Axial chest CT slice 189 of 280 (counted from the lowest slice); tube voltage 120 kVp, convolution kernel D; slices 2.00 mm thick, image width 321 mm.
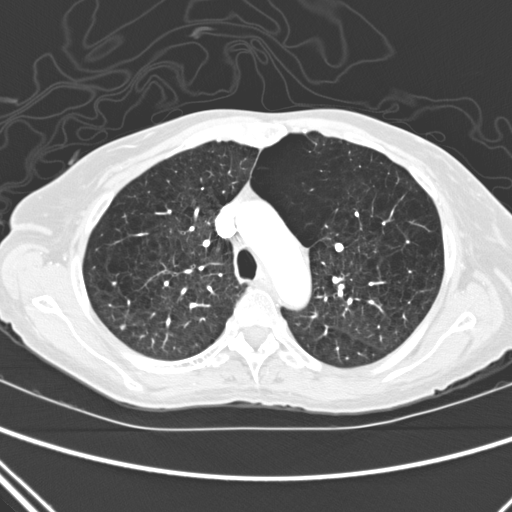
Pulmonary nodule outlined by two of the four readers; box left=120, top=324, right=126, bottom=330 (the union of the readers' outlines on this slice); longest diameter on this slice 4.0–4.5 mm across the two outlines. Ratings across the readers, for the whole nodule: texture 5/5 (solid), both readers agreeing; margin 5/5 (circumscribed), both readers agreeing; sphericity from 4/5 to 5/5 (round) across the two readers; calcification absent, both readers agreeing; internal structure soft tissue from both readers; subtlety 2–3/5 (the readers disagree); malignancy likelihood 2/5, both readers agreeing. Scale key (1–5): texture non-solid→solid, margin indistinct→circumscribed, sphericity linear→round, subtlety extremely subtle→obvious, malignancy likelihood highly unlikely→highly suspicious of cancer. Box edges are in pixels from the top-left corner of the image.